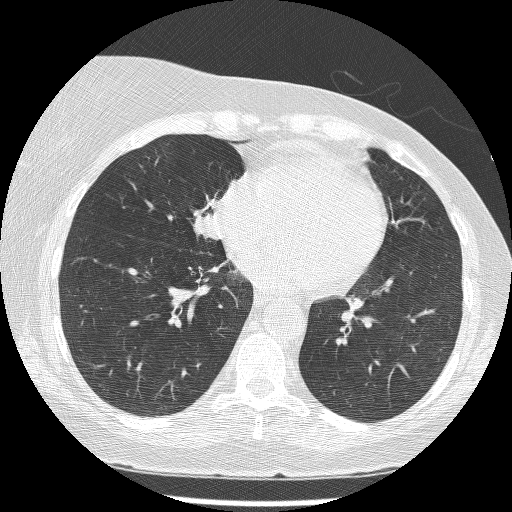
Axial chest CT slice 72 of 209 (counted from the lowest slice); tube voltage 120 kVp, convolution kernel BONE; slices 1.25 mm thick, image width 316 mm.
Pulmonary nodule outlined by three of the four readers; box left=192, top=213, right=221, bottom=241 (the union of the readers' outlines on this slice); longest diameter on this slice 19.5 mm on average over the three outlines (18.8–20.6 mm). The readers' prevailing ratings and who disagreed, for the whole nodule: texture 5/5 (solid), all three readers agreeing; most readers (two of three) put margin at 5/5 (circumscribed), others 4/5 (one); most readers (two of three) put sphericity at 4/5, others 3/5 (ovoid) (one); calcification absent, all three readers agreeing; internal structure soft tissue, all three readers agreeing; subtlety 5/5 from all three readers; malignancy likelihood 5/5, all three readers agreeing. Scale key (1–5): texture non-solid→solid, margin indistinct→circumscribed, sphericity linear→round, subtlety extremely subtle→obvious, malignancy likelihood highly unlikely→highly suspicious of cancer. Box edges are in pixels from the top-left corner of the image.